Axial slice 180 of 312 of a chest CT (slice 1 is the lowest), reconstructed with the B45f kernel at 120 kVp; 1.00 mm slice thickness and 340 mm image width.
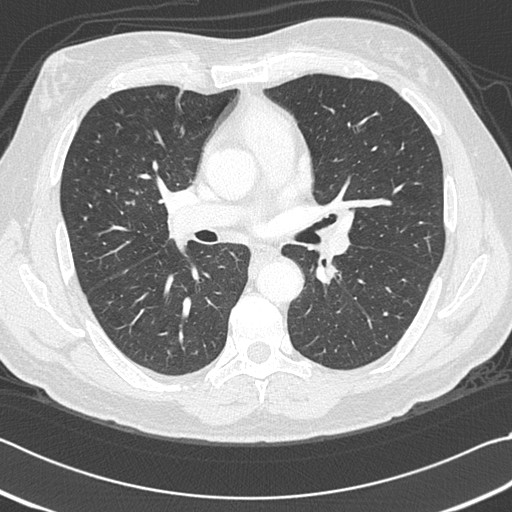
None of the four readers outlined a nodule of 3 mm or more on this slice.